Axial slice 146 of 240 of a chest CT (slice 1 is the lowest), reconstructed with the BONE kernel at 120 kVp; 1.25 mm slice thickness and 360 mm image width.
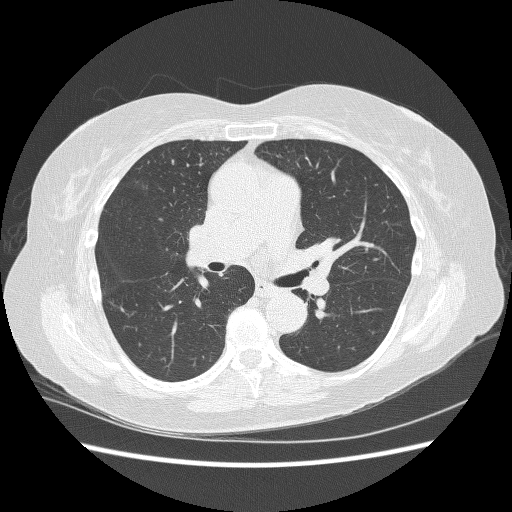
Pulmonary nodule, outlined by two of the four readers, one of them on this slice. Box on this slice left=157, top=217, right=162, bottom=221, the one reader's outline on this slice; longest diameter on this slice 4.5 mm. The readers' prevailing ratings and who disagreed, for the whole nodule: texture split among the readers: 4/5 (one), 5/5 (solid) (one); margin split among the readers: 4/5 (one), 5/5 (circumscribed) (one); sphericity split among the readers: 2/5 (one), 3/5 (ovoid) (one); calcification absent, both readers agreeing; internal structure soft tissue from both readers; subtlety split among the readers: 3/5 (one), 4/5 (one); malignancy likelihood split among the readers: 1/5 (one), 2/5 (one). Scale key (1–5): texture non-solid→solid, margin indistinct→circumscribed, sphericity linear→round, subtlety extremely subtle→obvious, malignancy likelihood highly unlikely→highly suspicious of cancer. Box edges are in pixels from the top-left corner of the image.